One axial slice (219 of 425, counting up from the lowest) of a chest CT acquired at 120 kVp with the B30f kernel; the image is 276 mm wide and the slice is 0.75 mm thick.
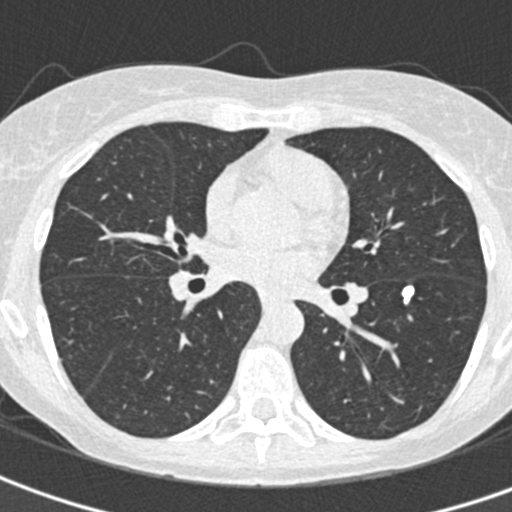
Pulmonary nodule outlined by all four readers; box left=401, top=285, right=415, bottom=305 (the union of the readers' outlines on this slice); longest diameter on this slice 9.9 mm on average over the four outlines (7.5–10.9 mm). Ratings, by the readers' most common answer with dissent counted, for the whole nodule: texture 5/5 (solid) from all four readers; margin 5/5 (circumscribed), all four readers agreeing; sphericity 5/5 (round) by two of four readers; the rest gave 2/5 (one), 3/5 (ovoid) (one); calcification solid calcification, all four readers agreeing; internal structure soft tissue, all four readers agreeing; subtlety 5/5 from all four readers; malignancy likelihood 1/5 from all four readers. Scale key (1–5): texture non-solid→solid, margin indistinct→circumscribed, sphericity linear→round, subtlety extremely subtle→obvious, malignancy likelihood highly unlikely→highly suspicious of cancer. Box edges are in pixels from the top-left corner of the image.